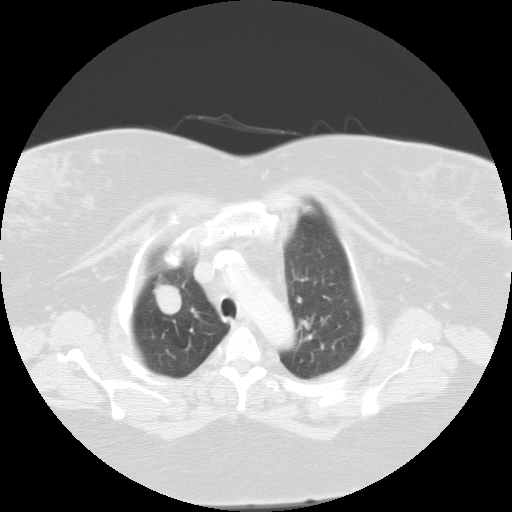
Axial slice 84 of 102 of a chest CT (slice 1 is the lowest), reconstructed with the FC01 kernel at 135 kVp; 3.00 mm slice thickness and 414 mm image width.
Pulmonary nodule at left=154, top=282, right=182, bottom=315 (box = the union of the readers' outlines on this slice), outlined by all four readers; the four outlines give a longest diameter on this slice between 26.9 and 30.7 mm. Ratings across the readers, for the whole nodule: texture 5/5 (solid) from all four readers; margin 5/5 (circumscribed) from all four readers; sphericity from 4/5 to 5/5 (round) across the four readers; calcification absent from all four readers; internal structure soft tissue from all four readers; subtlety 5/5, all four readers agreeing; malignancy likelihood from 2/5 to 5/5 across the four readers. Scale key (1–5): texture non-solid→solid, margin indistinct→circumscribed, sphericity linear→round, subtlety extremely subtle→obvious, malignancy likelihood highly unlikely→highly suspicious of cancer. Box edges are in pixels from the top-left corner of the image.